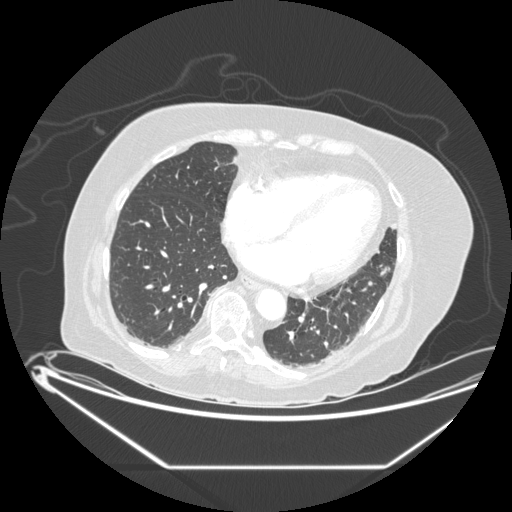
One axial slice (58 of 197, counting up from the lowest) of a chest CT acquired at 120 kVp with the STANDARD kernel; the image is 440 mm wide and the slice is 1.25 mm thick.
Pulmonary nodule, outlined by three of the four readers, two of them on this slice. Box on this slice left=390, top=222, right=397, bottom=231, the union of the readers' outlines on this slice; longest diameter on this slice 5.0–8.5 mm across the two outlines. Ratings across the readers, for the whole nodule: texture 5/5 (solid), all three readers agreeing; margin from 4/5 to 5/5 (circumscribed) across the three readers; sphericity from 4/5 to 5/5 (round) across the three readers; calcification absent from all three readers; internal structure soft tissue, all three readers agreeing; subtlety rated between 3 and 4 out of 5 by the three readers; malignancy likelihood rated between 2 and 3 out of 5 by the three readers. Scale key (1–5): texture non-solid→solid, margin indistinct→circumscribed, sphericity linear→round, subtlety extremely subtle→obvious, malignancy likelihood highly unlikely→highly suspicious of cancer. Box edges are in pixels from the top-left corner of the image.